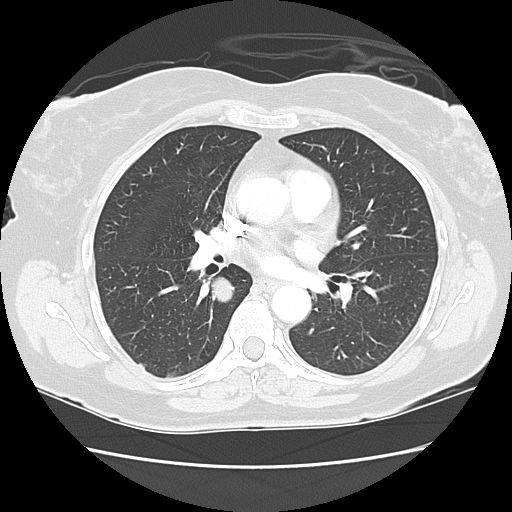
Slice 76/130 of a chest CT, counting up from the lowest; image width 340 mm, slice thickness 2.50 mm. Pulmonary nodule outlined by all four readers; box left=212, top=275, right=234, bottom=302 (the union of the readers' outlines on this slice); the four outlines give a longest diameter on this slice between 16.1 and 18.5 mm. Ratings across the readers, for the whole nodule: texture 5/5 (solid), all four readers agreeing; margin from 4/5 to 5/5 (circumscribed) across the four readers; sphericity from 4/5 to 5/5 (round) across the four readers; calcification absent, all four readers agreeing; internal structure soft tissue, all four readers agreeing; subtlety 5/5, all four readers agreeing; malignancy likelihood 2–5/5 (the readers disagree). Scale key (1–5): texture non-solid→solid, margin indistinct→circumscribed, sphericity linear→round, subtlety extremely subtle→obvious, malignancy likelihood highly unlikely→highly suspicious of cancer. Box edges are in pixels from the top-left corner of the image.
Tube voltage 120 kVp; convolution kernel LUNG.